One axial slice (58 of 116, counting up from the lowest) of a chest CT acquired at 130 kVp with the B31s kernel; the image is 301 mm wide and the slice is 3.00 mm thick.
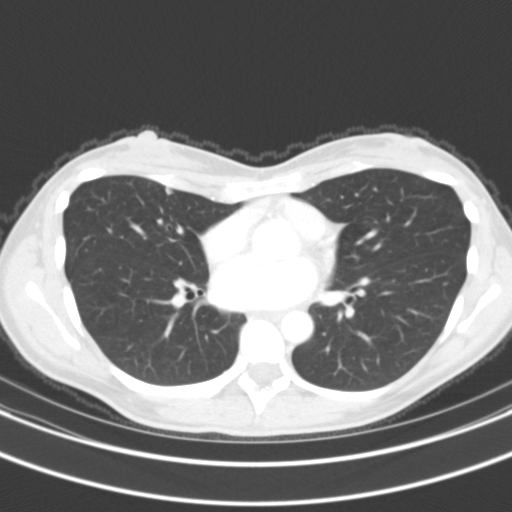
Pulmonary nodule at left=165, top=187, right=173, bottom=195 (box = the union of the readers' outlines on this slice), outlined by three of the four readers; longest diameter on this slice 5.4–5.9 mm across the three outlines. Ratings across the readers, for the whole nodule: texture from 4/5 to 5/5 (solid) across the three readers; margin from 3/5 to 4/5 across the three readers; sphericity from 3/5 (ovoid) to 4/5 across the three readers; calcification absent from all three readers; internal structure soft tissue from all three readers; subtlety rated between 3 and 5 out of 5 by the three readers; malignancy likelihood from 1/5 to 3/5 across the three readers. Scale key (1–5): texture non-solid→solid, margin indistinct→circumscribed, sphericity linear→round, subtlety extremely subtle→obvious, malignancy likelihood highly unlikely→highly suspicious of cancer. Box edges are in pixels from the top-left corner of the image.